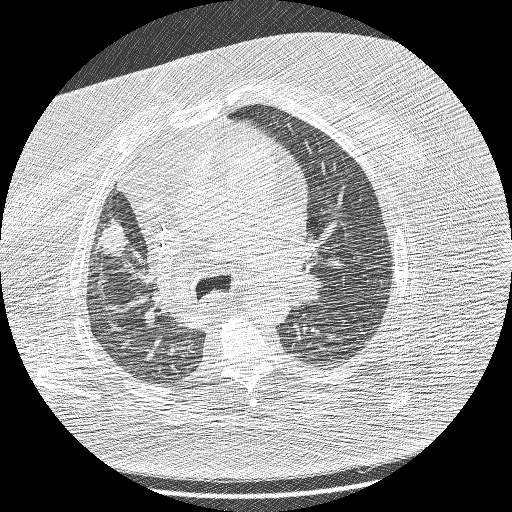
Chest CT, axial plane, 120 kVp, kernel BONE. Slice 135/208 from the bottom of the scan; thickness 1.25 mm; image width 370 mm.
Pulmonary nodule, outlined by all four readers. Box on this slice left=96, top=220, right=127, bottom=256, the union of the readers' outlines on this slice; longest diameter on this slice 25.2 mm on average over the four outlines (24.0–25.9 mm). Ratings, by the readers' most common answer with dissent counted, for the whole nodule: texture 5/5 (solid) from all four readers; margin 3/5 by three of four readers; the rest gave 1/5 (indistinct) (one); most readers (three of four) put sphericity at 3/5 (ovoid), others 4/5 (one); calcification absent, all four readers agreeing; internal structure soft tissue from all four readers; subtlety 5/5 from all four readers; malignancy likelihood 5/5, all four readers agreeing. Scale key (1–5): texture non-solid→solid, margin indistinct→circumscribed, sphericity linear→round, subtlety extremely subtle→obvious, malignancy likelihood highly unlikely→highly suspicious of cancer. Box edges are in pixels from the top-left corner of the image.